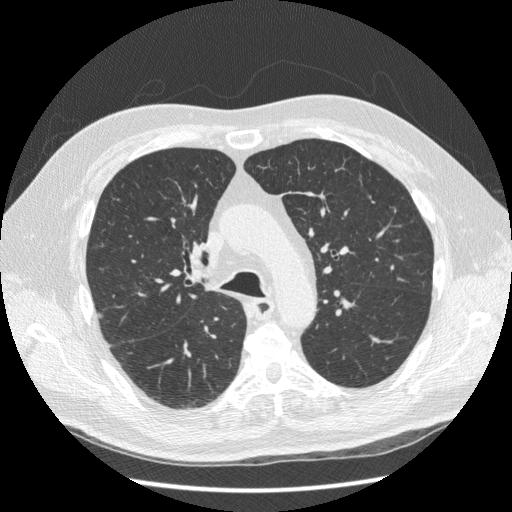
Chest CT, axial plane, 120 kVp, kernel STANDARD. Slice 133/216 from the bottom of the scan; thickness 1.25 mm; image width 360 mm.
Pulmonary nodule at left=97, top=313, right=103, bottom=318 (box = the union of the readers' outlines on this slice), outlined by three of the four readers; longest diameter on this slice 4.3 mm on average over the three outlines (3.5–5.0 mm). Ratings, by the readers' most common answer with dissent counted, for the whole nodule: texture 5/5 (solid) from all three readers; most readers (two of three) put margin at 5/5 (circumscribed), others 4/5 (one); sphericity 4/5 by two of three readers; the rest gave 5/5 (round) (one); calcification absent from all three readers; internal structure soft tissue by two of three readers, adipose tissue (one); most readers (two of three) put subtlety at 5/5, others 4/5 (one); most readers (two of three) put malignancy likelihood at 2/5, others 4/5 (one). Scale key (1–5): texture non-solid→solid, margin indistinct→circumscribed, sphericity linear→round, subtlety extremely subtle→obvious, malignancy likelihood highly unlikely→highly suspicious of cancer. Box edges are in pixels from the top-left corner of the image.